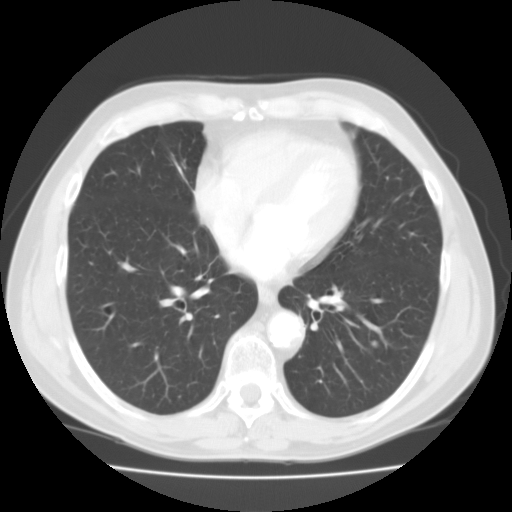
Axial slice 49 of 109 of a chest CT (slice 1 is the lowest), reconstructed with the FC01 kernel at 135 kVp; 3.00 mm slice thickness and 369 mm image width.
Pulmonary nodule, outlined by two of the four readers. Box on this slice left=372, top=341, right=377, bottom=346, the union of the readers' outlines on this slice; longest diameter on this slice 4.2 mm on average over the two outlines (3.9–4.6 mm). Ratings, by the readers' most common answer with dissent counted, for the whole nodule: texture 5/5 (solid), both readers agreeing; margin 4/5, both readers agreeing; sphericity split among the readers: 2/5 (one), 3/5 (ovoid) (one); calcification absent, both readers agreeing; internal structure soft tissue from both readers; subtlety split among the readers: 3/5 (one), 4/5 (one); malignancy likelihood split among the readers: 2/5 (one), 3/5 (one). Scale key (1–5): texture non-solid→solid, margin indistinct→circumscribed, sphericity linear→round, subtlety extremely subtle→obvious, malignancy likelihood highly unlikely→highly suspicious of cancer. Box edges are in pixels from the top-left corner of the image.